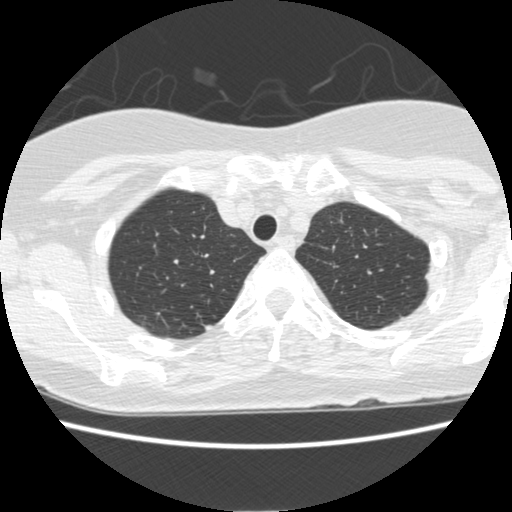
This is axial slice 375 of 484 (slice 1 is the lowest) of a chest CT; the image is 320 mm wide and the slice is 1.25 mm thick. Pulmonary nodule outlined by one of the four readers; box left=205, top=325, right=212, bottom=331 (that reader's outline on this slice); longest diameter on this slice 5.4 mm. That reader's ratings, for the whole nodule: texture 5/5 (solid); margin 4/5; sphericity 3/5 (ovoid); calcification absent; internal structure soft tissue; subtlety 3/5; malignancy likelihood 1/5. Scale key (1–5): texture non-solid→solid, margin indistinct→circumscribed, sphericity linear→round, subtlety extremely subtle→obvious, malignancy likelihood highly unlikely→highly suspicious of cancer. Box edges are in pixels from the top-left corner of the image.
Tube voltage 120 kVp; convolution kernel STANDARD.